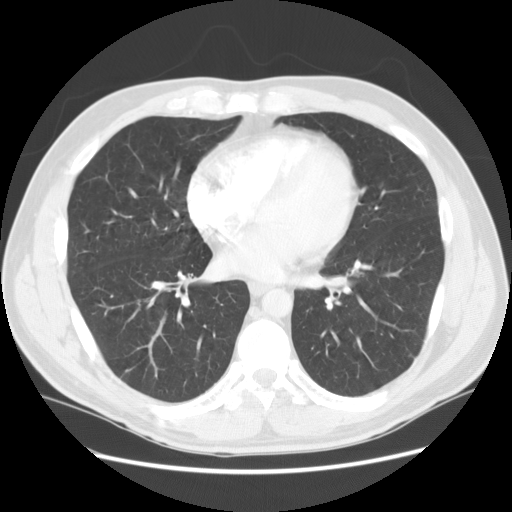
Axial slice 65 of 144 of a chest CT (slice 1 is the lowest), reconstructed with the STANDARD kernel at 120 kVp; 2.50 mm slice thickness and 380 mm image width.
Pulmonary nodule, outlined by one of the four readers. Box on this slice left=125, top=369, right=128, bottom=373, that reader's outline on this slice; longest diameter on this slice 3.7 mm. That reader's ratings, for the whole nodule: texture 5/5 (solid); margin 4/5; sphericity 5/5 (round); calcification absent; internal structure soft tissue; subtlety 2/5; malignancy likelihood 2/5. Scale key (1–5): texture non-solid→solid, margin indistinct→circumscribed, sphericity linear→round, subtlety extremely subtle→obvious, malignancy likelihood highly unlikely→highly suspicious of cancer. Box edges are in pixels from the top-left corner of the image.